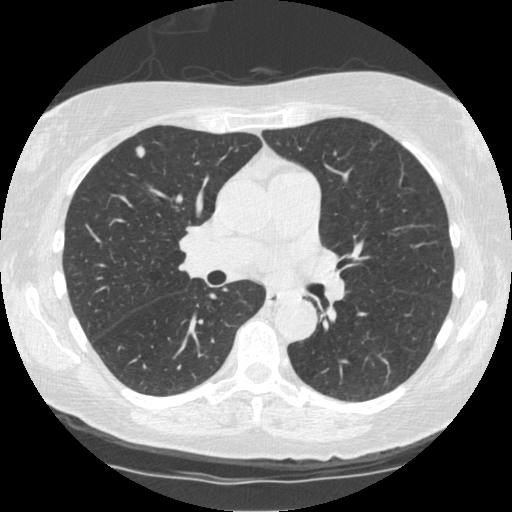
Slice 273/519 of a chest CT, counting up from the lowest; image width 330 mm, slice thickness 1.25 mm. Pulmonary nodule outlined by all four readers; box left=134, top=145, right=146, bottom=158 (the union of the readers' outlines on this slice); median longest diameter on this slice 8.6 mm (readers' outlines 7.8–9.0 mm). Median ratings and the readers' spread, for the whole nodule: texture 5/5 (solid), all four readers agreeing; median margin 4.5/5 (readers ranged 4/5 to 5/5 (circumscribed)); median sphericity 3.5/5 (readers ranged 3/5 (ovoid) to 5/5 (round)); calcification absent, all four readers agreeing; internal structure soft tissue from all four readers; median subtlety 5/5 (readers ranged 4–5); malignancy likelihood 3/5 at the median of four readers, spread 2–3. Scale key (1–5): texture non-solid→solid, margin indistinct→circumscribed, sphericity linear→round, subtlety extremely subtle→obvious, malignancy likelihood highly unlikely→highly suspicious of cancer. Box edges are in pixels from the top-left corner of the image.
Tube voltage 120 kVp; convolution kernel STANDARD.